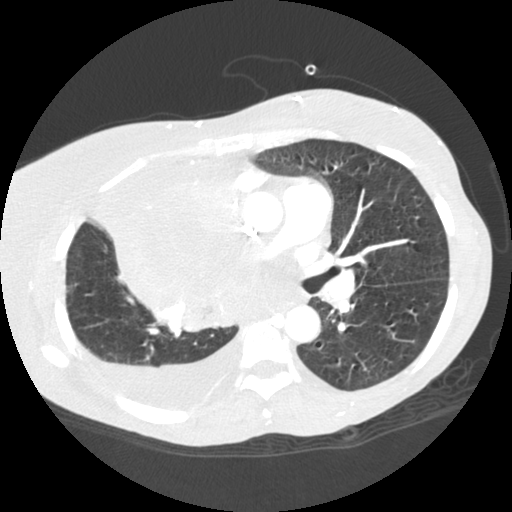
This is axial slice 133 of 238 (slice 1 is the lowest) of a chest CT; the image is 320 mm wide and the slice is 1.25 mm thick. Pulmonary nodule at left=145, top=356, right=150, bottom=360 (box = the one reader's outline on this slice), outlined by all four readers, one of them on this slice; longest diameter on this slice 3.5 mm. Ratings, by the readers' most common answer with dissent counted, for the whole nodule: texture 5/5 (solid), all four readers agreeing; margin 5/5 (circumscribed) by three of four readers; the rest gave 4/5 (one); sphericity 5/5 (round) by two of four readers; the rest gave 3/5 (ovoid) (one), 4/5 (one); calcification absent from all four readers; internal structure soft tissue, all four readers agreeing; subtlety 3/5 by two of four readers; the rest gave 4/5 (one), 5/5 (one); malignancy likelihood split among the readers: 2/5 (two), 3/5 (two). Scale key (1–5): texture non-solid→solid, margin indistinct→circumscribed, sphericity linear→round, subtlety extremely subtle→obvious, malignancy likelihood highly unlikely→highly suspicious of cancer. Box edges are in pixels from the top-left corner of the image.
Tube voltage 120 kVp; convolution kernel STANDARD.